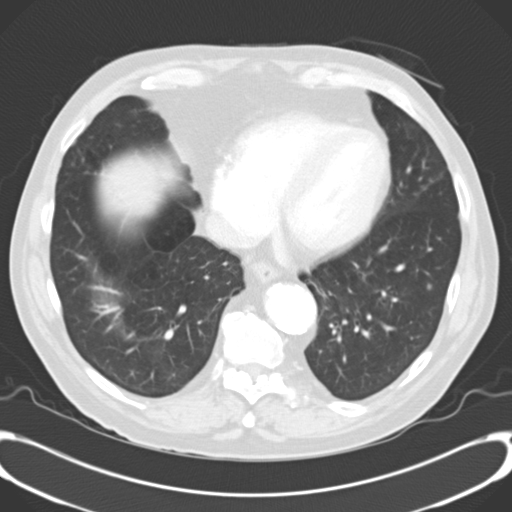
One axial slice (99 of 246, counting up from the lowest) of a chest CT acquired at 120 kVp with the B30f kernel; the image is 379 mm wide and the slice is 3.00 mm thick.
Pulmonary nodule outlined by two of the four readers; box left=427, top=284, right=431, bottom=289 (the union of the readers' outlines on this slice); longest diameter on this slice 3.7–4.3 mm across the two outlines. The readers' ratings, as ranges where they differ, for the whole nodule: texture 5/5 (solid), both readers agreeing; margin from 4/5 to 5/5 (circumscribed) across the two readers; sphericity from 4/5 to 5/5 (round) across the two readers; calcification absent, both readers agreeing; internal structure soft tissue, both readers agreeing; subtlety rated between 2 and 3 out of 5 by the two readers; malignancy likelihood 2–3/5 (the readers disagree). Scale key (1–5): texture non-solid→solid, margin indistinct→circumscribed, sphericity linear→round, subtlety extremely subtle→obvious, malignancy likelihood highly unlikely→highly suspicious of cancer. Box edges are in pixels from the top-left corner of the image.